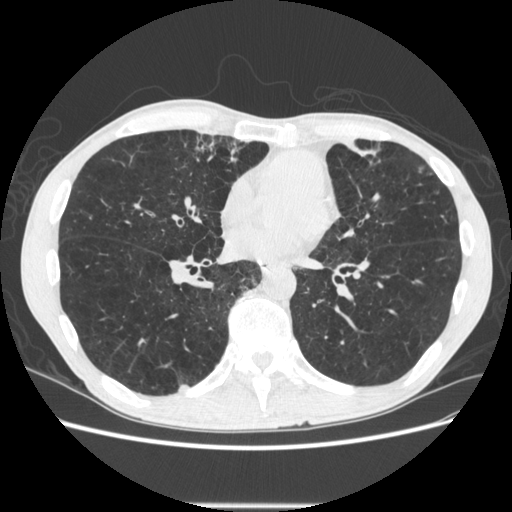
One axial slice (268 of 605, counting up from the lowest) of a chest CT acquired at 120 kVp with the STANDARD kernel; the image is 360 mm wide and the slice is 1.25 mm thick.
Pulmonary nodule at left=177, top=384, right=189, bottom=392 (box = the union of the readers' outlines on this slice), outlined by two of the four readers; longest diameter on this slice 9.0 mm on average over the two outlines (8.8–9.2 mm). The readers' prevailing ratings and who disagreed, for the whole nodule: texture 5/5 (solid) from both readers; margin 5/5 (circumscribed) from both readers; sphericity split among the readers: 3/5 (ovoid) (one), 4/5 (one); calcification absent from both readers; internal structure soft tissue, both readers agreeing; subtlety 4/5 from both readers; malignancy likelihood 3/5 from both readers. Scale key (1–5): texture non-solid→solid, margin indistinct→circumscribed, sphericity linear→round, subtlety extremely subtle→obvious, malignancy likelihood highly unlikely→highly suspicious of cancer. Box edges are in pixels from the top-left corner of the image.